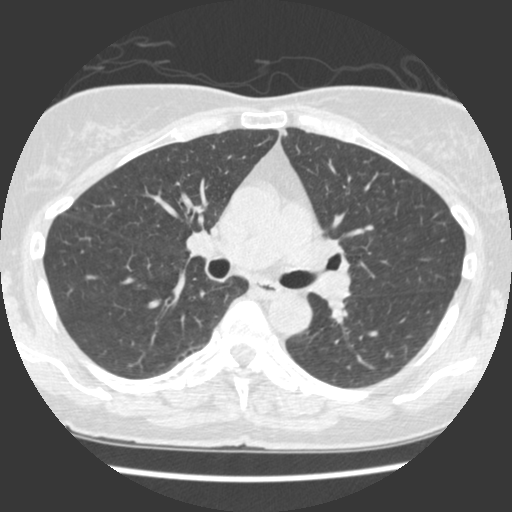
One axial slice (232 of 429, counting up from the lowest) of a chest CT acquired at 120 kVp with the STANDARD kernel; the image is 300 mm wide and the slice is 1.25 mm thick.
Two pulmonary nodules are outlined on this slice; from the image's left to its right: (1) Pulmonary nodule outlined by one of the four readers; box left=282, top=129, right=288, bottom=137 (that reader's outline on this slice); longest diameter on this slice 5.2 mm. Ratings by that reader, for the whole nodule: texture 5/5 (solid); margin 2/5; sphericity 2/5; calcification absent; internal structure soft tissue; subtlety 2/5; malignancy likelihood 1/5. (2) Pulmonary nodule outlined by all four readers, three of them on this slice; box left=364, top=225, right=375, bottom=231 (the union of the readers' outlines on this slice); longest diameter on this slice 6.1 mm on average over the three outlines (5.6–6.6 mm). Ratings, by the readers' most common answer with dissent counted, for the whole nodule: texture 5/5 (solid), all four readers agreeing; margin 4/5 by two of four readers; the rest gave 3/5 (one), 5/5 (circumscribed) (one); sphericity 4/5, all four readers agreeing; calcification absent, all four readers agreeing; internal structure soft tissue, all four readers agreeing; subtlety split among the readers: 3/5 (two), 4/5 (two); malignancy likelihood 2/5 by two of four readers; the rest gave 1/5 (one), 3/5 (one). Scale key (1–5): texture non-solid→solid, margin indistinct→circumscribed, sphericity linear→round, subtlety extremely subtle→obvious, malignancy likelihood highly unlikely→highly suspicious of cancer. Box edges are in pixels from the top-left corner of the image.